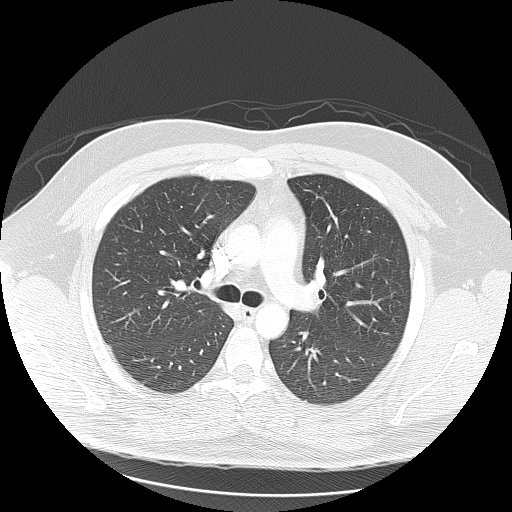
Axial chest CT slice 76 of 111 (counted from the lowest slice); tube voltage 120 kVp, convolution kernel LUNG; slices 2.50 mm thick, image width 400 mm.
No nodule 3 mm or larger was outlined here by any reader.